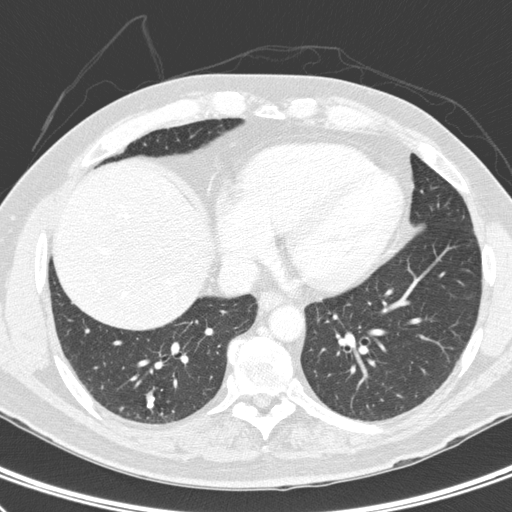
Axial slice 110 of 300 of a chest CT (slice 1 is the lowest), reconstructed with the D kernel at 120 kVp; 2.00 mm slice thickness and 339 mm image width.
Pulmonary nodule, outlined by all four readers. Box on this slice left=146, top=391, right=155, bottom=409, the union of the readers' outlines on this slice; longest diameter on this slice 9.9 mm on average over the four outlines (6.6–12.1 mm). The readers' prevailing ratings and who disagreed, for the whole nodule: most readers (three of four) put texture at 5/5 (solid), others 3/5 (part-solid) (one); margin 4/5 by three of four readers; the rest gave 3/5 (one); sphericity 3/5 (ovoid) by three of four readers; the rest gave 2/5 (one); calcification solid calcification by two of four readers, absent (one), non-central calcification (one); internal structure soft tissue, all four readers agreeing; subtlety split among the readers: 4/5 (two), 5/5 (two); malignancy likelihood 1/5 by three of four readers; the rest gave 4/5 (one). Scale key (1–5): texture non-solid→solid, margin indistinct→circumscribed, sphericity linear→round, subtlety extremely subtle→obvious, malignancy likelihood highly unlikely→highly suspicious of cancer. Box edges are in pixels from the top-left corner of the image.